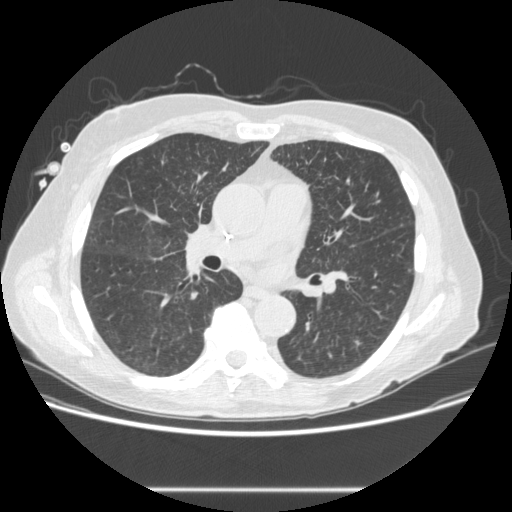
Axial slice 153 of 273 of a chest CT (slice 1 is the lowest), reconstructed with the STANDARD kernel at 120 kVp; 1.25 mm slice thickness and 379 mm image width.
The readers outlined no nodule of 3 mm or more on this slice.